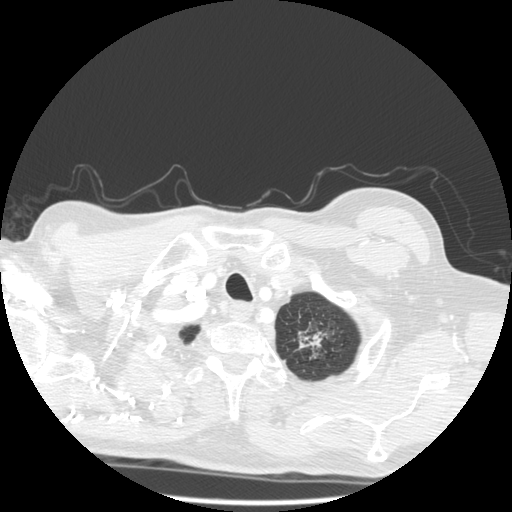
Axial slice 475 of 501 of a chest CT (slice 1 is the lowest), reconstructed with the STANDARD kernel at 140 kVp; 1.25 mm slice thickness and 360 mm image width.
Pulmonary nodule at left=298, top=329, right=327, bottom=350 (box = the union of the readers' outlines on this slice), outlined by three of the four readers, two of them on this slice; longest diameter on this slice 17.6–23.6 mm across the two outlines. The readers' ratings, as ranges where they differ, for the whole nodule: texture from 4/5 to 5/5 (solid) across the three readers; margin from 1/5 (indistinct) to 5/5 (circumscribed) across the three readers; sphericity from 2/5 to 5/5 (round) across the three readers; calcification absent from all three readers; internal structure soft tissue, all three readers agreeing; subtlety 5/5, all three readers agreeing; malignancy likelihood from 4/5 to 5/5 across the three readers. Scale key (1–5): texture non-solid→solid, margin indistinct→circumscribed, sphericity linear→round, subtlety extremely subtle→obvious, malignancy likelihood highly unlikely→highly suspicious of cancer. Box edges are in pixels from the top-left corner of the image.